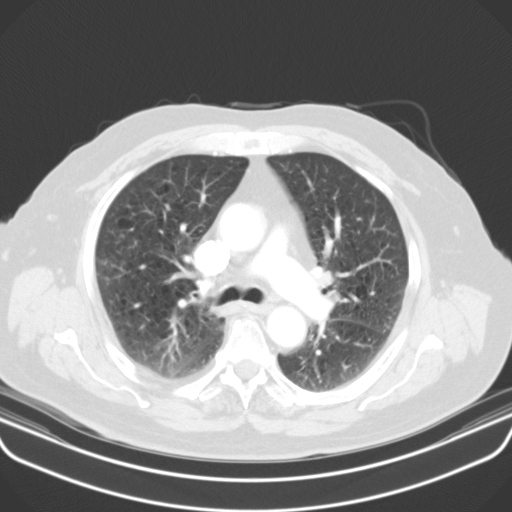
Axial slice 74 of 107 of a chest CT (slice 1 is the lowest), reconstructed with the B31s kernel at 130 kVp; 3.00 mm slice thickness and 380 mm image width.
Pulmonary nodule, outlined by three of the four readers, one of them on this slice. Box on this slice left=102, top=260, right=107, bottom=266, the one reader's outline on this slice; longest diameter on this slice 4.7 mm. The readers' ratings, as ranges where they differ, for the whole nodule: texture from 3/5 (part-solid) to 5/5 (solid) across the three readers; margin from 2/5 to 3/5 across the three readers; sphericity from 2/5 to 4/5 across the three readers; calcification absent, all three readers agreeing; internal structure soft tissue, all three readers agreeing; subtlety from 3/5 to 4/5 across the three readers; malignancy likelihood 3/5, all three readers agreeing. Scale key (1–5): texture non-solid→solid, margin indistinct→circumscribed, sphericity linear→round, subtlety extremely subtle→obvious, malignancy likelihood highly unlikely→highly suspicious of cancer. Box edges are in pixels from the top-left corner of the image.